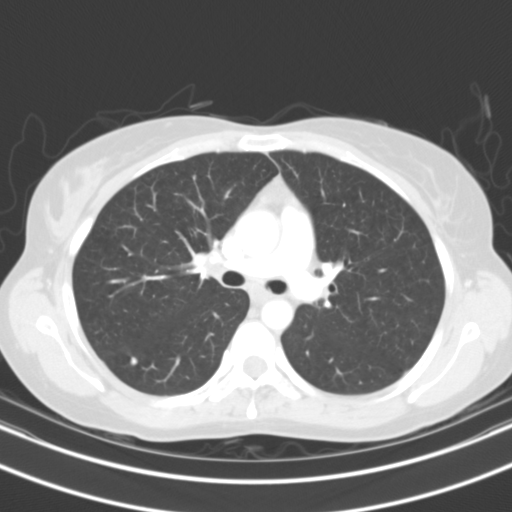
One axial slice (72 of 108, counting up from the lowest) of a chest CT acquired at 130 kVp with the B31s kernel; the image is 322 mm wide and the slice is 3.00 mm thick.
Pulmonary nodule, outlined by three of the four readers. Box on this slice left=130, top=357, right=138, bottom=365, the union of the readers' outlines on this slice; median longest diameter on this slice 5.6 mm (readers' outlines 5.6–5.9 mm). Ratings, median across the readers with their spread, for the whole nodule: texture 5/5 (solid), all three readers agreeing; margin 5/5 (circumscribed) from all three readers; sphericity 5/5 (round), all three readers agreeing; calcification solid calcification, all three readers agreeing; internal structure soft tissue from all three readers; median subtlety 4/5 (readers ranged 2–5); malignancy likelihood 1/5 from all three readers. Scale key (1–5): texture non-solid→solid, margin indistinct→circumscribed, sphericity linear→round, subtlety extremely subtle→obvious, malignancy likelihood highly unlikely→highly suspicious of cancer. Box edges are in pixels from the top-left corner of the image.